Axial slice 73 of 118 of a chest CT (slice 1 is the lowest), reconstructed with the B31f kernel at 120 kVp; 3.00 mm slice thickness and 342 mm image width.
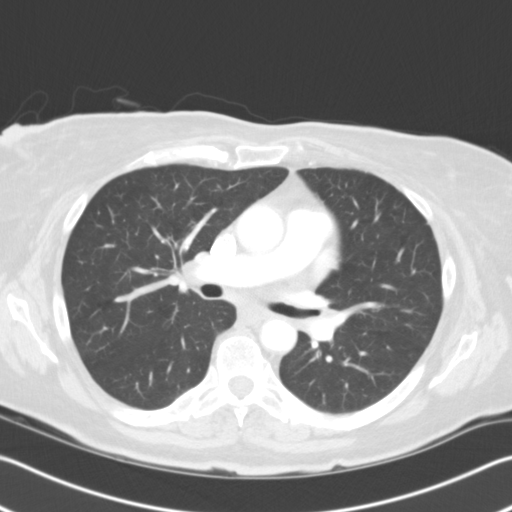
None of the four readers outlined a nodule of 3 mm or more on this slice.